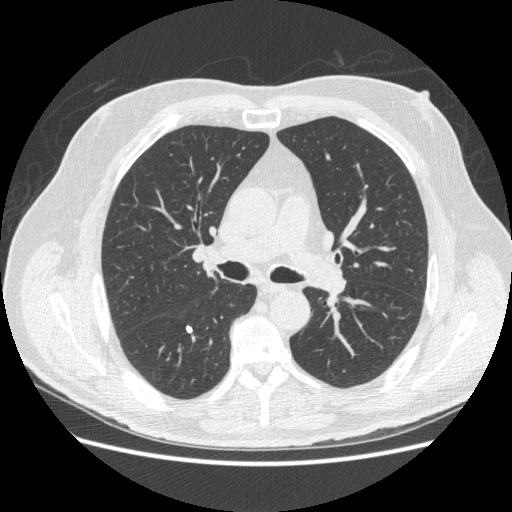
Chest CT, axial plane, 120 kVp, kernel STANDARD. Slice 304/503 from the bottom of the scan; thickness 1.25 mm; image width 380 mm.
Pulmonary nodule, outlined by all four readers. Box on this slice left=185, top=325, right=193, bottom=334, the union of the readers' outlines on this slice; longest diameter on this slice 6.0–7.9 mm across the four outlines. The readers' ratings, as ranges where they differ, for the whole nodule: texture 5/5 (solid) from all four readers; margin 5/5 (circumscribed) from all four readers; sphericity from 3/5 (ovoid) to 5/5 (round) across the four readers; calcification solid calcification, all four readers agreeing; internal structure soft tissue, all four readers agreeing; subtlety from 4/5 to 5/5 across the four readers; malignancy likelihood 1/5 from all four readers. Scale key (1–5): texture non-solid→solid, margin indistinct→circumscribed, sphericity linear→round, subtlety extremely subtle→obvious, malignancy likelihood highly unlikely→highly suspicious of cancer. Box edges are in pixels from the top-left corner of the image.